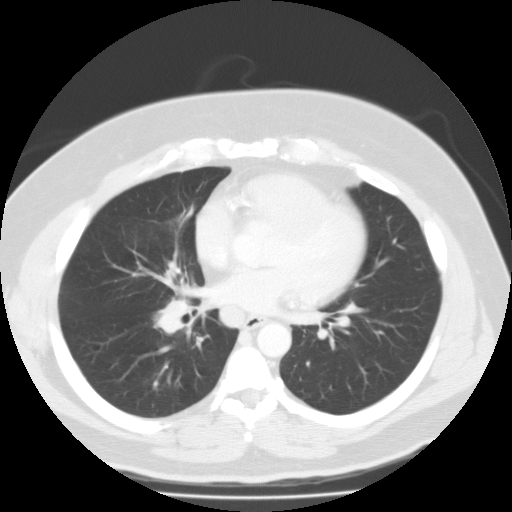
One axial slice (67 of 126, counting up from the lowest) of a chest CT acquired at 135 kVp with the FC01 kernel; the image is 381 mm wide and the slice is 3.00 mm thick.
Pulmonary nodule at left=154, top=382, right=157, bottom=385 (box = that reader's outline on this slice), outlined by one of the four readers; longest diameter on this slice 3.2 mm. Ratings by that reader, for the whole nodule: texture 4/5; margin 2/5; sphericity 4/5; calcification absent; internal structure soft tissue; subtlety 1/5; malignancy likelihood 3/5. Scale key (1–5): texture non-solid→solid, margin indistinct→circumscribed, sphericity linear→round, subtlety extremely subtle→obvious, malignancy likelihood highly unlikely→highly suspicious of cancer. Box edges are in pixels from the top-left corner of the image.